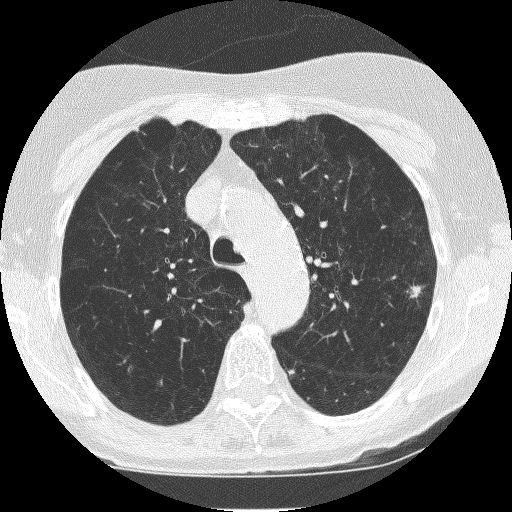
Slice 174/235 of a chest CT, counting up from the lowest; image width 275 mm, slice thickness 1.25 mm. Pulmonary nodule outlined by all four readers; box left=408, top=281, right=424, bottom=299 (the union of the readers' outlines on this slice); the four outlines give a longest diameter on this slice between 8.7 and 10.1 mm. The readers' ratings, as ranges where they differ, for the whole nodule: texture from 4/5 to 5/5 (solid) across the four readers; margin from 1/5 (indistinct) to 4/5 across the four readers; sphericity from 2/5 to 4/5 across the four readers; calcification: absent (three), central calcification (one); internal structure soft tissue from all four readers; subtlety 4–5/5 (the readers disagree); malignancy likelihood 3–5/5 (the readers disagree). Scale key (1–5): texture non-solid→solid, margin indistinct→circumscribed, sphericity linear→round, subtlety extremely subtle→obvious, malignancy likelihood highly unlikely→highly suspicious of cancer. Box edges are in pixels from the top-left corner of the image.
Scan settings: 120 kVp, BONE reconstruction kernel.